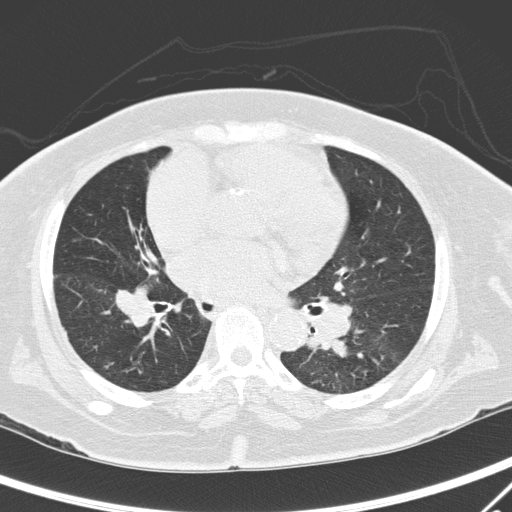
One axial slice (150 of 295, counting up from the lowest) of a chest CT acquired at 120 kVp with the D kernel; the image is 349 mm wide and the slice is 2.00 mm thick.
Pulmonary nodule outlined by one of the four readers; box left=104, top=362, right=114, bottom=369 (that reader's outline on this slice); longest diameter on this slice 7.9 mm. Ratings by that reader, for the whole nodule: texture 4/5; margin 1/5 (indistinct); sphericity 3/5 (ovoid); calcification absent; internal structure soft tissue; subtlety 5/5; malignancy likelihood 5/5. Scale key (1–5): texture non-solid→solid, margin indistinct→circumscribed, sphericity linear→round, subtlety extremely subtle→obvious, malignancy likelihood highly unlikely→highly suspicious of cancer. Box edges are in pixels from the top-left corner of the image.